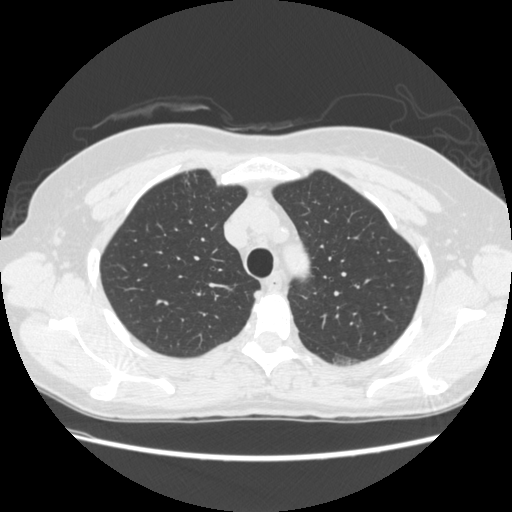
Slice 195/261 of a chest CT, counting up from the lowest; image width 349 mm, slice thickness 1.25 mm. Pulmonary nodule outlined by two of the four readers; box left=332, top=354, right=362, bottom=366 (the union of the readers' outlines on this slice); longest diameter on this slice 19.9–20.2 mm across the two outlines. The readers' ratings, as ranges where they differ, for the whole nodule: texture from 1/5 (non-solid) to 2/5 across the two readers; margin from 1/5 (indistinct) to 2/5 across the two readers; sphericity from 3/5 (ovoid) to 5/5 (round) across the two readers; calcification absent, both readers agreeing; internal structure soft tissue from both readers; subtlety rated between 1 and 2 out of 5 by the two readers; malignancy likelihood rated between 4 and 5 out of 5 by the two readers. Scale key (1–5): texture non-solid→solid, margin indistinct→circumscribed, sphericity linear→round, subtlety extremely subtle→obvious, malignancy likelihood highly unlikely→highly suspicious of cancer. Box edges are in pixels from the top-left corner of the image.
Tube voltage 120 kVp; convolution kernel STANDARD.